One axial slice (75 of 116, counting up from the lowest) of a chest CT acquired at 120 kVp with the B31f kernel; the image is 280 mm wide and the slice is 3.00 mm thick.
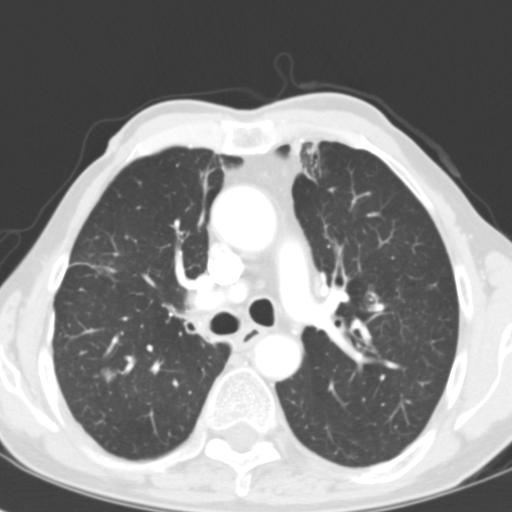
Pulmonary nodule at left=100, top=367, right=117, bottom=384 (box = the union of the readers' outlines on this slice), outlined by all four readers; longest diameter on this slice 8.5 mm on average over the four outlines (7.6–9.9 mm). The readers' prevailing ratings and who disagreed, for the whole nodule: texture 5/5 (solid), all four readers agreeing; margin 5/5 (circumscribed) by three of four readers; the rest gave 4/5 (one); most readers (three of four) put sphericity at 5/5 (round), others 4/5 (one); calcification absent, all four readers agreeing; internal structure soft tissue by three of four readers, air (one); subtlety 5/5 from all four readers; malignancy likelihood split among the readers: 3/5 (two), 5/5 (two). Scale key (1–5): texture non-solid→solid, margin indistinct→circumscribed, sphericity linear→round, subtlety extremely subtle→obvious, malignancy likelihood highly unlikely→highly suspicious of cancer. Box edges are in pixels from the top-left corner of the image.